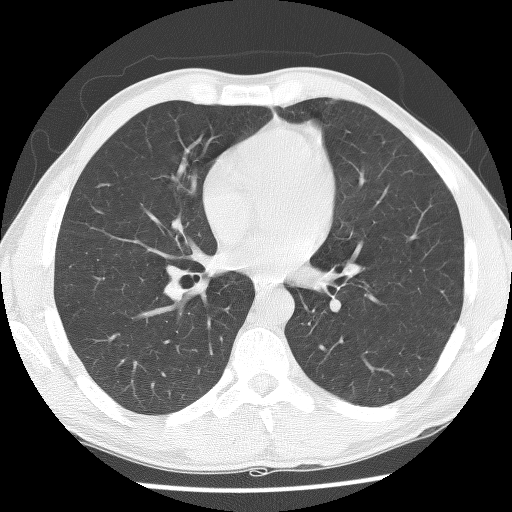
Chest CT, axial plane, 140 kVp, kernel BONE. Slice 70/139 from the bottom of the scan; thickness 2.50 mm; image width 322 mm.
This slice carries no reader outline of a nodule 3 mm or larger.